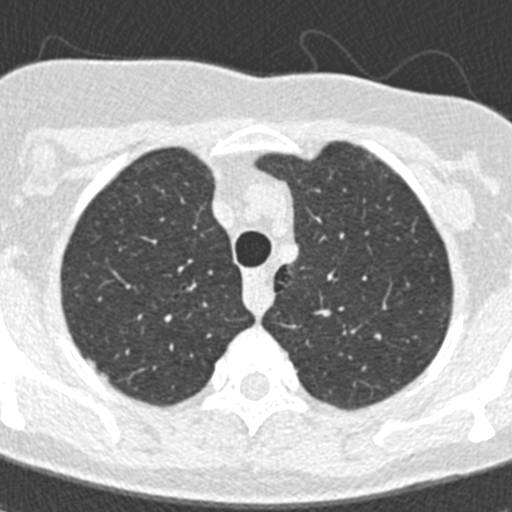
Axial chest CT slice 318 of 376 (counted from the lowest slice); tube voltage 120 kVp, convolution kernel B30f; slices 0.75 mm thick, image width 236 mm.
Two pulmonary nodules are outlined on this slice; from the image's left to its right: (1) Pulmonary nodule outlined by one of the four readers; box left=86, top=357, right=97, bottom=370 (that reader's outline on this slice); longest diameter on this slice 6.9 mm. Ratings by that reader, for the whole nodule: texture 5/5 (solid); margin 3/5; sphericity 3/5 (ovoid); calcification absent; internal structure soft tissue; subtlety 5/5; malignancy likelihood 3/5. (2) Pulmonary nodule at left=100, top=373, right=109, bottom=381 (box = that reader's outline on this slice), outlined by one of the four readers; longest diameter on this slice 4.9 mm. Ratings by that reader, for the whole nodule: texture 5/5 (solid); margin 4/5; sphericity 3/5 (ovoid); calcification absent; internal structure soft tissue; subtlety 5/5; malignancy likelihood 3/5. Scale key (1–5): texture non-solid→solid, margin indistinct→circumscribed, sphericity linear→round, subtlety extremely subtle→obvious, malignancy likelihood highly unlikely→highly suspicious of cancer. Box edges are in pixels from the top-left corner of the image.